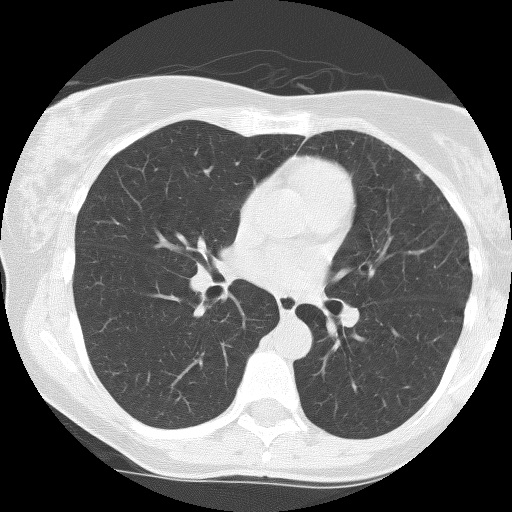
Axial slice 79 of 133 of a chest CT (slice 1 is the lowest), reconstructed with the BONE kernel at 140 kVp; 2.50 mm slice thickness and 285 mm image width.
Pulmonary nodule, outlined by one of the four readers. Box on this slice left=415, top=172, right=424, bottom=181, that reader's outline on this slice; longest diameter on this slice 6.3 mm. Ratings by that reader, for the whole nodule: texture 3/5 (part-solid); margin 1/5 (indistinct); sphericity 3/5 (ovoid); calcification absent; internal structure soft tissue; subtlety 1/5; malignancy likelihood 1/5. Scale key (1–5): texture non-solid→solid, margin indistinct→circumscribed, sphericity linear→round, subtlety extremely subtle→obvious, malignancy likelihood highly unlikely→highly suspicious of cancer. Box edges are in pixels from the top-left corner of the image.